Axial chest CT slice 122 of 605 (counted from the lowest slice); tube voltage 120 kVp, convolution kernel STANDARD; slices 1.25 mm thick, image width 360 mm.
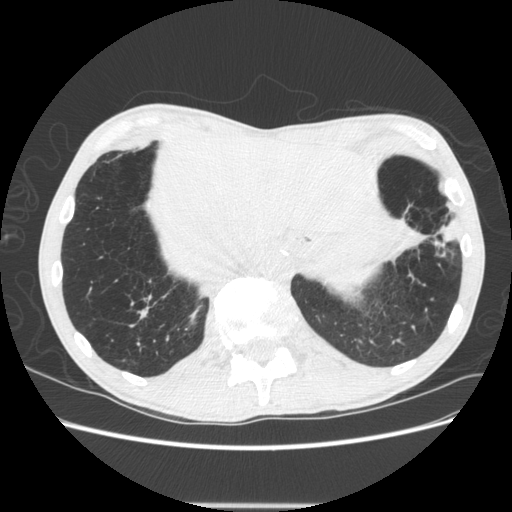
Pulmonary nodule at left=439, top=217, right=462, bottom=239 (box = that reader's outline on this slice), outlined by one of the four readers; longest diameter on this slice 17.6 mm. Ratings by that reader, for the whole nodule: texture 4/5; margin 4/5; sphericity 2/5; calcification absent; internal structure soft tissue; subtlety 5/5; malignancy likelihood 4/5. Scale key (1–5): texture non-solid→solid, margin indistinct→circumscribed, sphericity linear→round, subtlety extremely subtle→obvious, malignancy likelihood highly unlikely→highly suspicious of cancer. Box edges are in pixels from the top-left corner of the image.